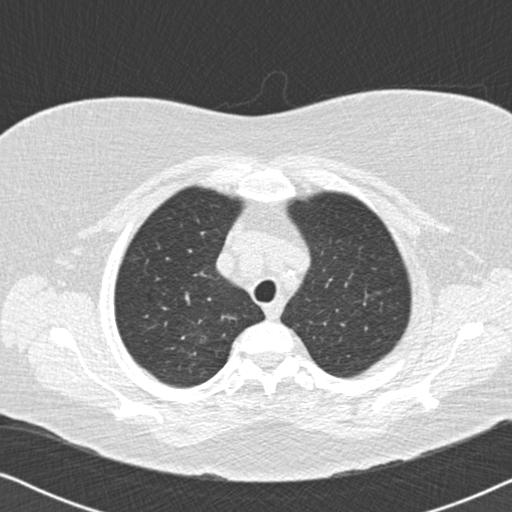
Axial slice 156 of 177 of a chest CT (slice 1 is the lowest), reconstructed with the B30f kernel at 120 kVp; 2.00 mm slice thickness and 329 mm image width.
Two pulmonary nodules on this slice, listed from the image's left to its right. (1) Pulmonary nodule, outlined by two of the four readers. Box on this slice left=199, top=334, right=208, bottom=344, the union of the readers' outlines on this slice; median longest diameter on this slice 7.0 mm (readers' outlines 7.0 mm). Median ratings and the readers' spread, for the whole nodule: texture 1/5 (non-solid), both readers agreeing; margin 1/5 (indistinct), both readers agreeing; sphericity 2.5/5 at the median of two readers, spread 2/5 to 3/5 (ovoid); calcification absent, both readers agreeing; internal structure soft tissue, both readers agreeing; subtlety 1.5/5 at the median of two readers, spread 1–2; malignancy likelihood 3/5, both readers agreeing. (2) Pulmonary nodule outlined by one of the four readers; box left=375, top=292, right=381, bottom=294 (that reader's outline on this slice); longest diameter on this slice 3.9 mm. That reader's ratings, for the whole nodule: texture 1/5 (non-solid); margin 2/5; sphericity 3/5 (ovoid); calcification absent; internal structure soft tissue; subtlety 2/5; malignancy likelihood 3/5. Scale key (1–5): texture non-solid→solid, margin indistinct→circumscribed, sphericity linear→round, subtlety extremely subtle→obvious, malignancy likelihood highly unlikely→highly suspicious of cancer. Box edges are in pixels from the top-left corner of the image.